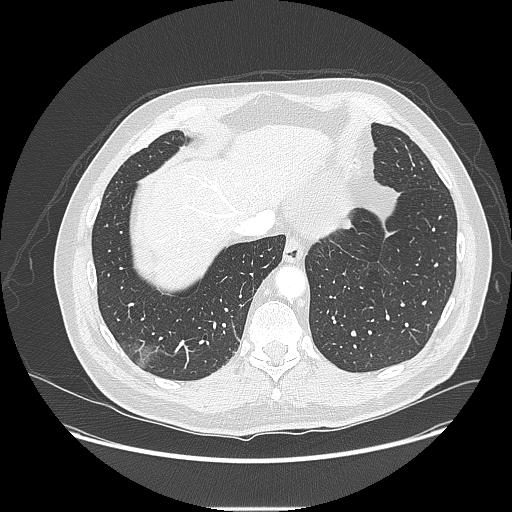
One axial slice (34 of 214, counting up from the lowest) of a chest CT acquired at 120 kVp with the LUNG kernel; the image is 420 mm wide and the slice is 1.25 mm thick.
Pulmonary nodule outlined by all four readers; box left=341, top=217, right=352, bottom=230 (the union of the readers' outlines on this slice); longest diameter on this slice 10.8 mm on average over the four outlines (10.7–11.0 mm). Ratings, by the readers' most common answer with dissent counted, for the whole nodule: texture 5/5 (solid) from all four readers; most readers (three of four) put margin at 5/5 (circumscribed), others 4/5 (one); sphericity 5/5 (round) by two of four readers; the rest gave 3/5 (ovoid) (one), 4/5 (one); calcification absent from all four readers; internal structure soft tissue, all four readers agreeing; subtlety 5/5 by two of four readers; the rest gave 3/5 (one), 4/5 (one); malignancy likelihood 4/5 by two of four readers; the rest gave 2/5 (one), 3/5 (one). Scale key (1–5): texture non-solid→solid, margin indistinct→circumscribed, sphericity linear→round, subtlety extremely subtle→obvious, malignancy likelihood highly unlikely→highly suspicious of cancer. Box edges are in pixels from the top-left corner of the image.